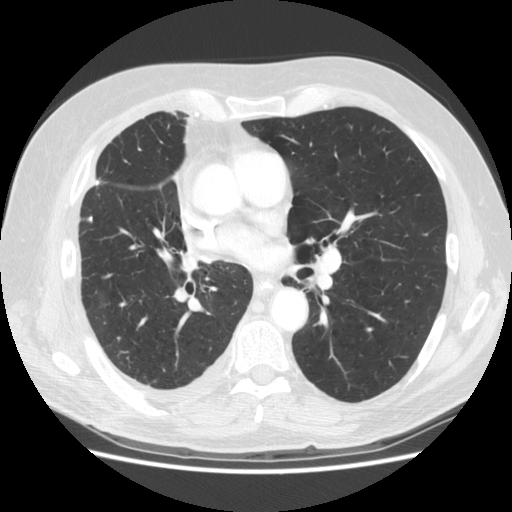
Chest CT, axial plane, 120 kVp, kernel STANDARD. Slice 164/295 from the bottom of the scan; thickness 2.50 mm; image width 360 mm.
Pulmonary nodule, outlined by all four readers. Box on this slice left=86, top=216, right=93, bottom=223, the union of the readers' outlines on this slice; median longest diameter on this slice 4.9 mm (readers' outlines 3.1–5.5 mm). Ratings, median across the readers with their spread, for the whole nodule: texture 5/5 (solid), all four readers agreeing; median margin 5/5 (circumscribed) (readers ranged 4/5 to 5/5 (circumscribed)); median sphericity 4/5 (readers ranged 3/5 (ovoid) to 5/5 (round)); calcification: solid calcification (three), absent (one); internal structure soft tissue, all four readers agreeing; subtlety 5/5 from all four readers; malignancy likelihood 1/5 from all four readers. Scale key (1–5): texture non-solid→solid, margin indistinct→circumscribed, sphericity linear→round, subtlety extremely subtle→obvious, malignancy likelihood highly unlikely→highly suspicious of cancer. Box edges are in pixels from the top-left corner of the image.